Chest CT, axial plane, 120 kVp, kernel B30f. Slice 314/493 from the bottom of the scan; thickness 0.75 mm; image width 390 mm.
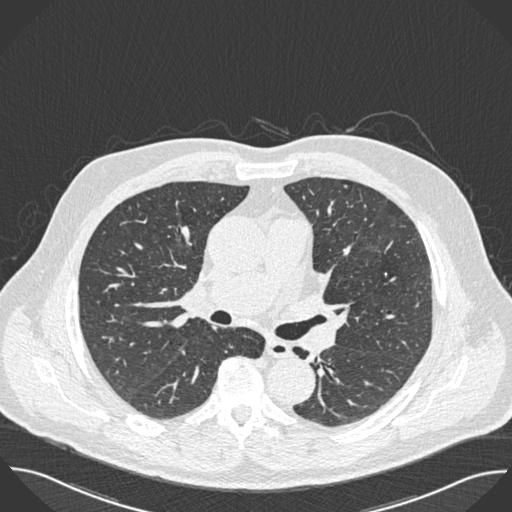
Pulmonary nodule, outlined by one of the four readers. Box on this slice left=344, top=185, right=348, bottom=188, that reader's outline on this slice; longest diameter on this slice 3.8 mm. That reader's ratings, for the whole nodule: texture 5/5 (solid); margin 5/5 (circumscribed); sphericity 5/5 (round); calcification absent; internal structure soft tissue; subtlety 5/5; malignancy likelihood 2/5. Scale key (1–5): texture non-solid→solid, margin indistinct→circumscribed, sphericity linear→round, subtlety extremely subtle→obvious, malignancy likelihood highly unlikely→highly suspicious of cancer. Box edges are in pixels from the top-left corner of the image.